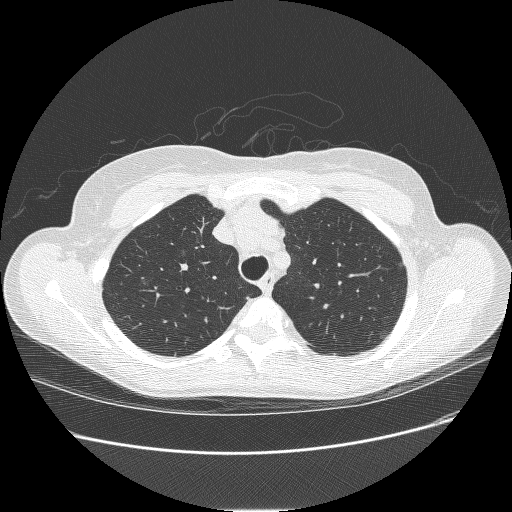
This is axial slice 198 of 238 (slice 1 is the lowest) of a chest CT; the image is 360 mm wide and the slice is 1.25 mm thick. Three pulmonary nodules are outlined on this slice; from the image's left to its right: (1) Pulmonary nodule outlined by one of the four readers; box left=137, top=279, right=150, bottom=289 (that reader's outline on this slice); longest diameter on this slice 11.1 mm. That reader's ratings, for the whole nodule: texture 1/5 (non-solid); margin 1/5 (indistinct); sphericity 4/5; calcification absent; internal structure soft tissue; subtlety 3/5; malignancy likelihood 4/5. (2) Pulmonary nodule outlined by all four readers, two of them on this slice; box left=181, top=249, right=186, bottom=257 (the union of the readers' outlines on this slice); median longest diameter on this slice 5.1 mm (readers' outlines 4.4–5.8 mm). Ratings, median across the readers with their spread, for the whole nodule: median texture 1/5 (non-solid) (readers ranged 1/5 (non-solid) to 3/5 (part-solid)); margin 1.5/5 at the median of four readers, spread 1/5 (indistinct) to 5/5 (circumscribed); sphericity 4.5/5 at the median of four readers, spread 3/5 (ovoid) to 5/5 (round); calcification absent, all four readers agreeing; internal structure soft tissue, all four readers agreeing; subtlety 3.5/5 at the median of four readers, spread 2–4; malignancy likelihood 3.5/5 at the median of four readers, spread 2–4. (3) Pulmonary nodule outlined by all four readers, two of them on this slice; box left=396, top=262, right=403, bottom=270 (the union of the readers' outlines on this slice); median longest diameter on this slice 5.3 mm (readers' outlines 4.5–6.0 mm). Median ratings and the readers' spread, for the whole nodule: texture 1.5/5 at the median of four readers, spread 1/5 (non-solid) to 3/5 (part-solid); median margin 1/5 (indistinct) (readers ranged 1/5 (indistinct) to 4/5); sphericity 4/5 from all four readers; calcification absent from all four readers; internal structure soft tissue, all four readers agreeing; median subtlety 3/5 (readers ranged 2–4); median malignancy likelihood 4/5 (readers ranged 3–4). Scale key (1–5): texture non-solid→solid, margin indistinct→circumscribed, sphericity linear→round, subtlety extremely subtle→obvious, malignancy likelihood highly unlikely→highly suspicious of cancer. Box edges are in pixels from the top-left corner of the image.
Scan settings: 120 kVp, BONE reconstruction kernel.